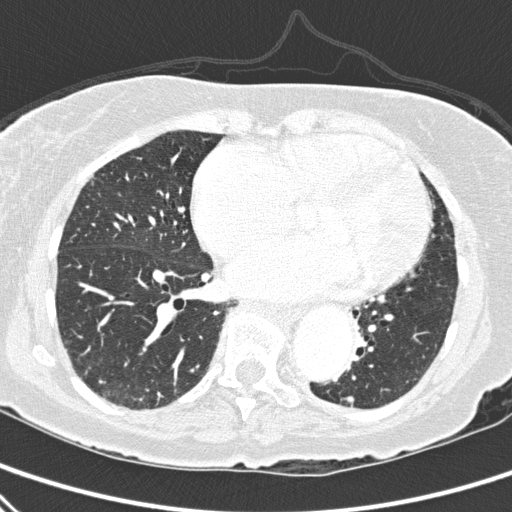
Axial chest CT slice 126 of 310 (counted from the lowest slice); tube voltage 120 kVp, convolution kernel D; slices 1.00 mm thick, image width 329 mm.
Pulmonary nodule outlined by three of the four readers; box left=346, top=396, right=354, bottom=404 (the union of the readers' outlines on this slice); the three outlines give a longest diameter on this slice between 5.0 and 6.1 mm. The readers' ratings, as ranges where they differ, for the whole nodule: texture 5/5 (solid) from all three readers; margin from 4/5 to 5/5 (circumscribed) across the three readers; sphericity from 2/5 to 4/5 across the three readers; calcification absent, all three readers agreeing; internal structure soft tissue, all three readers agreeing; subtlety from 3/5 to 5/5 across the three readers; malignancy likelihood rated between 2 and 3 out of 5 by the three readers. Scale key (1–5): texture non-solid→solid, margin indistinct→circumscribed, sphericity linear→round, subtlety extremely subtle→obvious, malignancy likelihood highly unlikely→highly suspicious of cancer. Box edges are in pixels from the top-left corner of the image.